One axial slice (203 of 519, counting up from the lowest) of a chest CT acquired at 120 kVp with the STANDARD kernel; the image is 330 mm wide and the slice is 1.25 mm thick.
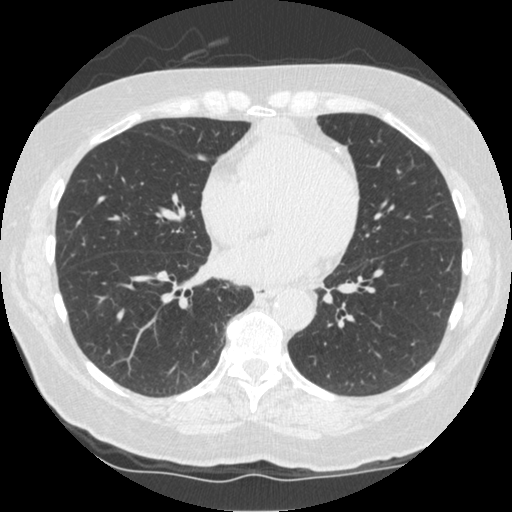
Pulmonary nodule outlined by all four readers; box left=196, top=153, right=208, bottom=161 (the union of the readers' outlines on this slice); longest diameter on this slice 7.8 mm on average over the four outlines (6.4–8.6 mm). Ratings, by the readers' most common answer with dissent counted, for the whole nodule: texture 5/5 (solid) from all four readers; margin 5/5 (circumscribed) by three of four readers; the rest gave 4/5 (one); sphericity 3/5 (ovoid) from all four readers; calcification absent from all four readers; internal structure soft tissue, all four readers agreeing; most readers (three of four) put subtlety at 5/5, others 4/5 (one); malignancy likelihood 3/5 by two of four readers; the rest gave 2/5 (one), 4/5 (one). Scale key (1–5): texture non-solid→solid, margin indistinct→circumscribed, sphericity linear→round, subtlety extremely subtle→obvious, malignancy likelihood highly unlikely→highly suspicious of cancer. Box edges are in pixels from the top-left corner of the image.